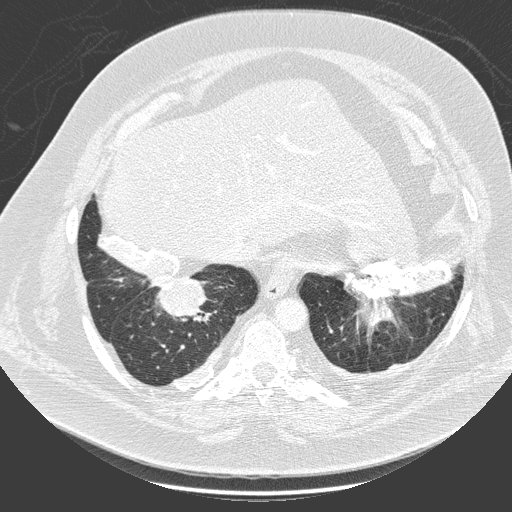
This is axial slice 48 of 280 (slice 1 is the lowest) of a chest CT; the image is 410 mm wide and the slice is 1.00 mm thick. Pulmonary nodule at left=156, top=278, right=211, bottom=322 (box = that reader's outline on this slice), outlined by one of the four readers; longest diameter on this slice 48.1 mm. Ratings by that reader, for the whole nodule: texture 5/5 (solid); margin 4/5; sphericity 5/5 (round); calcification non-central calcification; internal structure soft tissue; subtlety 5/5; malignancy likelihood 5/5. Scale key (1–5): texture non-solid→solid, margin indistinct→circumscribed, sphericity linear→round, subtlety extremely subtle→obvious, malignancy likelihood highly unlikely→highly suspicious of cancer. Box edges are in pixels from the top-left corner of the image.
Tube voltage 140 kVp; convolution kernel D.